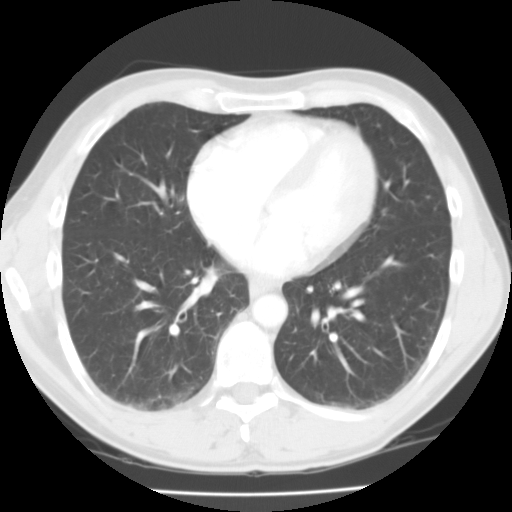
Axial chest CT slice 44 of 102 (counted from the lowest slice); tube voltage 135 kVp, convolution kernel FC01; slices 3.00 mm thick, image width 331 mm.
None of the four readers outlined a nodule of 3 mm or more on this slice.